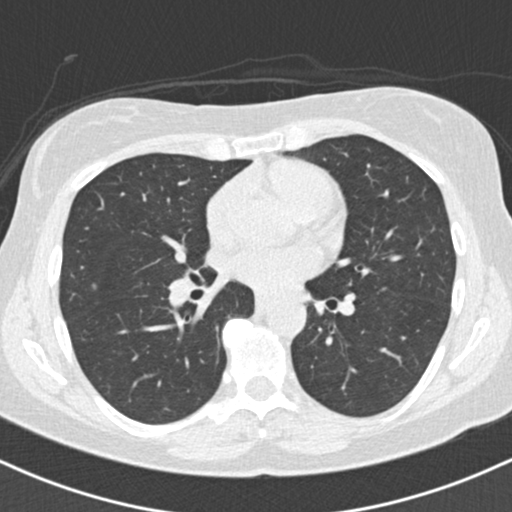
One axial slice (98 of 182, counting up from the lowest) of a chest CT acquired at 120 kVp with the B30f kernel; the image is 320 mm wide and the slice is 2.00 mm thick.
Pulmonary nodule at left=90, top=281, right=97, bottom=290 (box = the union of the readers' outlines on this slice), outlined by all four readers; the four outlines give a longest diameter on this slice between 3.4 and 6.2 mm. The readers' ratings, as ranges where they differ, for the whole nodule: texture from 4/5 to 5/5 (solid) across the four readers; margin from 3/5 to 5/5 (circumscribed) across the four readers; sphericity from 4/5 to 5/5 (round) across the four readers; calcification absent, all four readers agreeing; internal structure soft tissue from all four readers; subtlety rated between 3 and 5 out of 5 by the four readers; malignancy likelihood 2–4/5 (the readers disagree). Scale key (1–5): texture non-solid→solid, margin indistinct→circumscribed, sphericity linear→round, subtlety extremely subtle→obvious, malignancy likelihood highly unlikely→highly suspicious of cancer. Box edges are in pixels from the top-left corner of the image.